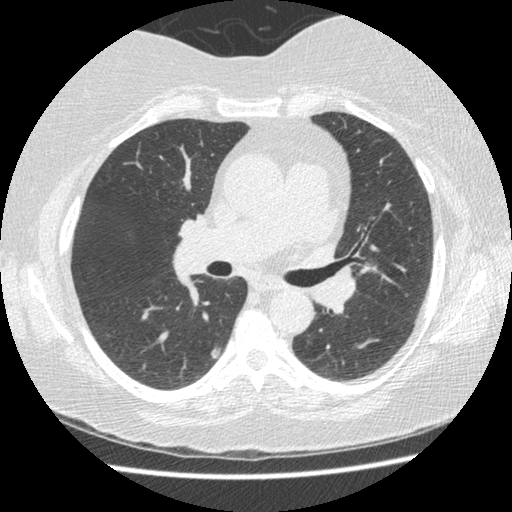
One axial slice (294 of 474, counting up from the lowest) of a chest CT acquired at 120 kVp with the STANDARD kernel; the image is 330 mm wide and the slice is 1.25 mm thick.
Pulmonary nodule at left=211, top=346, right=221, bottom=359 (box = the union of the readers' outlines on this slice), outlined by three of the four readers; median longest diameter on this slice 8.7 mm (readers' outlines 8.7–9.3 mm). Ratings, median across the readers with their spread, for the whole nodule: texture 3/5 (part-solid) at the median of three readers, spread 2/5 to 5/5 (solid); margin 3/5 at the median of three readers, spread 2/5 to 5/5 (circumscribed); sphericity 3/5 (ovoid) from all three readers; calcification absent, all three readers agreeing; internal structure soft tissue from all three readers; median subtlety 4/5 (readers ranged 3–5); malignancy likelihood 3/5 at the median of three readers, spread 2–3. Scale key (1–5): texture non-solid→solid, margin indistinct→circumscribed, sphericity linear→round, subtlety extremely subtle→obvious, malignancy likelihood highly unlikely→highly suspicious of cancer. Box edges are in pixels from the top-left corner of the image.